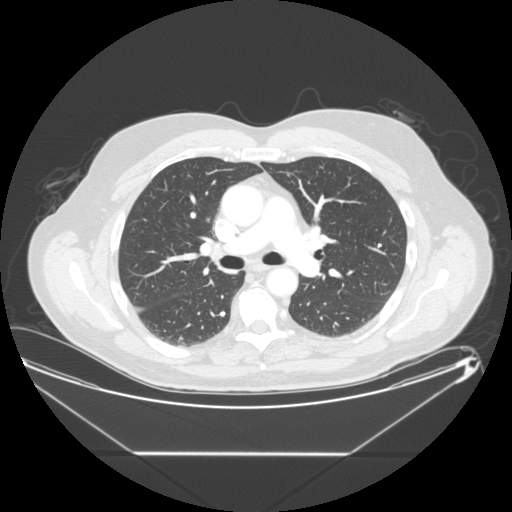
Axial slice 160 of 265 of a chest CT (slice 1 is the lowest), reconstructed with the STANDARD kernel at 120 kVp; 1.25 mm slice thickness and 452 mm image width.
Two pulmonary nodules on this slice, listed from the image's left to its right. (1) Pulmonary nodule, outlined by three of the four readers. Box on this slice left=217, top=311, right=226, bottom=317, the union of the readers' outlines on this slice; median longest diameter on this slice 5.7 mm (readers' outlines 5.1–8.4 mm). Ratings, median across the readers with their spread, for the whole nodule: texture 5/5 (solid) from all three readers; margin 5/5 (circumscribed) from all three readers; median sphericity 5/5 (round) (readers ranged 4/5 to 5/5 (round)); calcification: solid calcification (two), absent (one); internal structure soft tissue, all three readers agreeing; subtlety 4/5 at the median of three readers, spread 3–5; malignancy likelihood 1/5 from all three readers. (2) Pulmonary nodule outlined by one of the four readers; box left=378, top=243, right=382, bottom=248 (that reader's outline on this slice); longest diameter on this slice 5.0 mm. Ratings by that reader, for the whole nodule: texture 5/5 (solid); margin 5/5 (circumscribed); sphericity 4/5; calcification solid calcification; internal structure soft tissue; subtlety 5/5; malignancy likelihood 1/5. Scale key (1–5): texture non-solid→solid, margin indistinct→circumscribed, sphericity linear→round, subtlety extremely subtle→obvious, malignancy likelihood highly unlikely→highly suspicious of cancer. Box edges are in pixels from the top-left corner of the image.